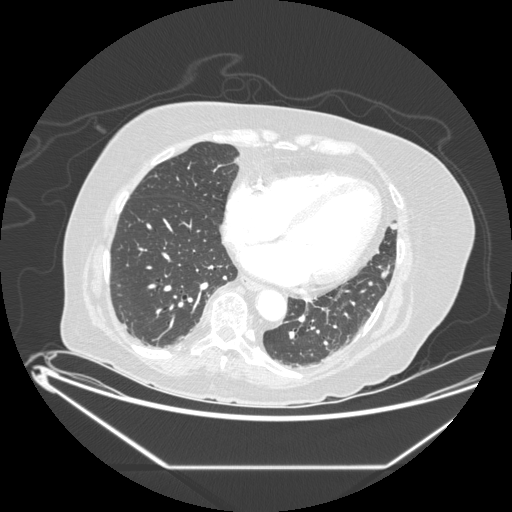
Axial chest CT slice 59 of 197 (counted from the lowest slice); tube voltage 120 kVp, convolution kernel STANDARD; slices 1.25 mm thick, image width 440 mm.
Pulmonary nodule outlined by three of the four readers; box left=390, top=223, right=397, bottom=233 (the union of the readers' outlines on this slice); longest diameter on this slice 6.5–9.0 mm across the three outlines. The readers' ratings, as ranges where they differ, for the whole nodule: texture 5/5 (solid), all three readers agreeing; margin from 4/5 to 5/5 (circumscribed) across the three readers; sphericity from 4/5 to 5/5 (round) across the three readers; calcification absent, all three readers agreeing; internal structure soft tissue from all three readers; subtlety 3–4/5 (the readers disagree); malignancy likelihood from 2/5 to 3/5 across the three readers. Scale key (1–5): texture non-solid→solid, margin indistinct→circumscribed, sphericity linear→round, subtlety extremely subtle→obvious, malignancy likelihood highly unlikely→highly suspicious of cancer. Box edges are in pixels from the top-left corner of the image.